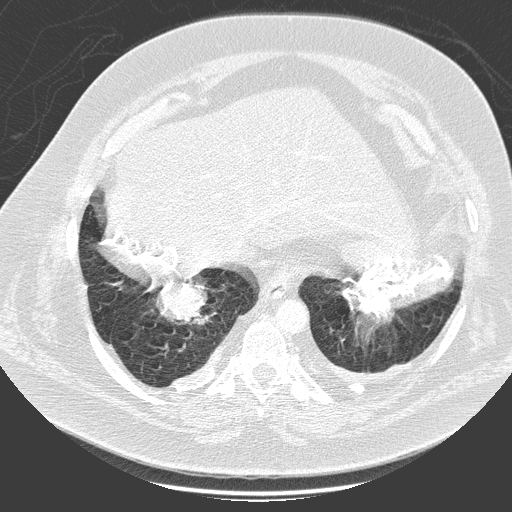
Axial slice 52 of 280 of a chest CT (slice 1 is the lowest), reconstructed with the D kernel at 140 kVp; 1.00 mm slice thickness and 410 mm image width.
Pulmonary nodule, outlined by one of the four readers. Box on this slice left=157, top=283, right=216, bottom=324, that reader's outline on this slice; longest diameter on this slice 48.4 mm. Ratings by that reader, for the whole nodule: texture 5/5 (solid); margin 4/5; sphericity 5/5 (round); calcification non-central calcification; internal structure soft tissue; subtlety 5/5; malignancy likelihood 5/5. Scale key (1–5): texture non-solid→solid, margin indistinct→circumscribed, sphericity linear→round, subtlety extremely subtle→obvious, malignancy likelihood highly unlikely→highly suspicious of cancer. Box edges are in pixels from the top-left corner of the image.